Chest CT, axial plane, 135 kVp, kernel FC01. Slice 81/102 from the bottom of the scan; thickness 3.00 mm; image width 414 mm.
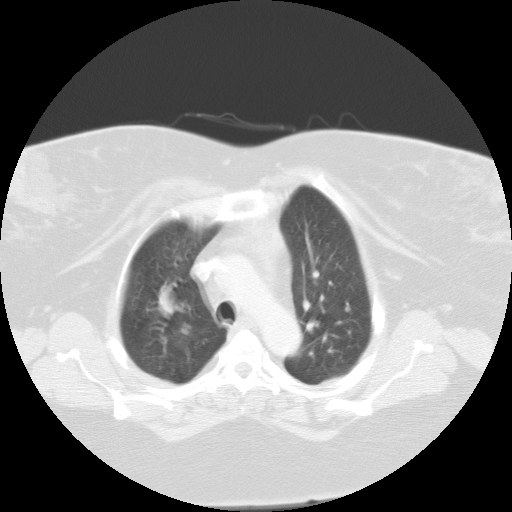
Pulmonary nodule outlined by all four readers; box left=158, top=285, right=179, bottom=316 (the union of the readers' outlines on this slice); median longest diameter on this slice 23.9 mm (readers' outlines 22.0–25.3 mm). Median ratings and the readers' spread, for the whole nodule: texture 5/5 (solid) from all four readers; margin 5/5 (circumscribed) from all four readers; median sphericity 4.5/5 (readers ranged 4/5 to 5/5 (round)); calcification absent from all four readers; internal structure soft tissue, all four readers agreeing; subtlety 5/5 from all four readers; median malignancy likelihood 5/5 (readers ranged 2–5). Scale key (1–5): texture non-solid→solid, margin indistinct→circumscribed, sphericity linear→round, subtlety extremely subtle→obvious, malignancy likelihood highly unlikely→highly suspicious of cancer. Box edges are in pixels from the top-left corner of the image.